Axial chest CT slice 183 of 368 (counted from the lowest slice); tube voltage 120 kVp, convolution kernel B70f; slices 2.00 mm thick, image width 319 mm.
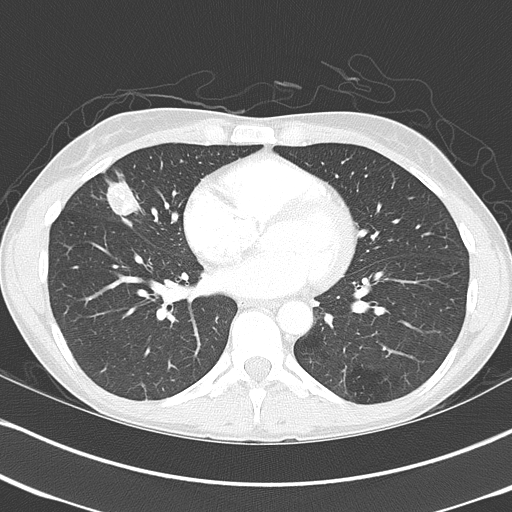
Pulmonary nodule at left=101, top=167, right=145, bottom=217 (box = the union of the readers' outlines on this slice), outlined by all four readers; longest diameter on this slice 24.0–35.3 mm across the four outlines. Ratings across the readers, for the whole nodule: texture 5/5 (solid), all four readers agreeing; margin from 2/5 to 5/5 (circumscribed) across the four readers; sphericity from 2/5 to 3/5 (ovoid) across the four readers; calcification split among the readers: laminated calcification (one), absent (one), popcorn calcification (one), non-central calcification (one); internal structure soft tissue from all four readers; subtlety 5/5 from all four readers; malignancy likelihood rated between 1 and 5 out of 5 by the four readers. Scale key (1–5): texture non-solid→solid, margin indistinct→circumscribed, sphericity linear→round, subtlety extremely subtle→obvious, malignancy likelihood highly unlikely→highly suspicious of cancer. Box edges are in pixels from the top-left corner of the image.